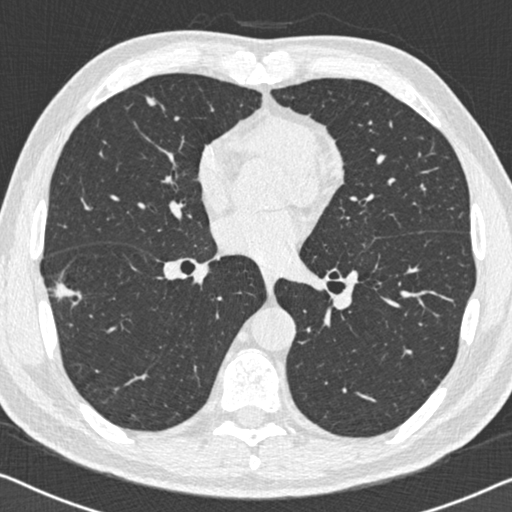
Slice 300/558 of a chest CT, counting up from the lowest; image width 332 mm, slice thickness 0.75 mm. Two pulmonary nodules are outlined on this slice; from the image's left to its right: (1) Pulmonary nodule outlined by all four readers; box left=48, top=282, right=76, bottom=302 (the union of the readers' outlines on this slice); median longest diameter on this slice 15.7 mm (readers' outlines 13.1–18.4 mm). Median ratings and the readers' spread, for the whole nodule: median texture 4.5/5 (readers ranged 3/5 (part-solid) to 5/5 (solid)); median margin 3/5 (readers ranged 1/5 (indistinct) to 4/5); median sphericity 3/5 (ovoid) (readers ranged 2/5 to 4/5); calcification absent, all four readers agreeing; internal structure soft tissue from all four readers; subtlety 5/5 at the median of four readers, spread 4–5; malignancy likelihood 4/5 at the median of four readers, spread 4–5. (2) Pulmonary nodule outlined by all four readers; box left=145, top=96, right=157, bottom=107 (the union of the readers' outlines on this slice); median longest diameter on this slice 8.0 mm (readers' outlines 6.5–9.2 mm). Ratings, median across the readers with their spread, for the whole nodule: median texture 5/5 (solid) (readers ranged 4/5 to 5/5 (solid)); margin 4/5 at the median of four readers, spread 4/5 to 5/5 (circumscribed); median sphericity 3/5 (ovoid) (readers ranged 3/5 (ovoid) to 4/5); calcification absent from all four readers; internal structure soft tissue, all four readers agreeing; median subtlety 4/5 (readers ranged 4–5); malignancy likelihood 3/5 at the median of four readers, spread 3–4. Scale key (1–5): texture non-solid→solid, margin indistinct→circumscribed, sphericity linear→round, subtlety extremely subtle→obvious, malignancy likelihood highly unlikely→highly suspicious of cancer. Box edges are in pixels from the top-left corner of the image.
Tube voltage 120 kVp; convolution kernel B30f.